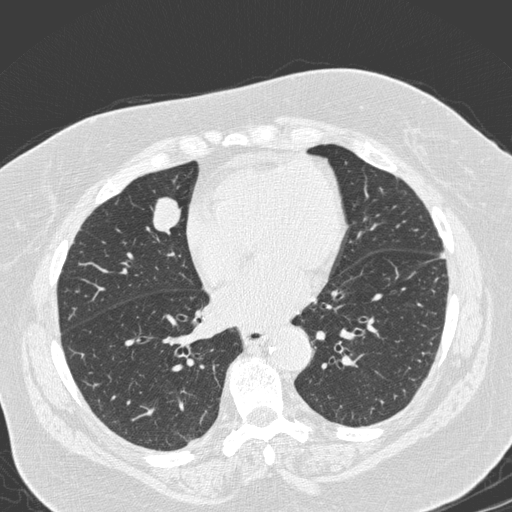
One axial slice (92 of 280, counting up from the lowest) of a chest CT acquired at 120 kVp with the D kernel; the image is 341 mm wide and the slice is 1.00 mm thick.
Pulmonary nodule at left=153, top=197, right=181, bottom=234 (box = the union of the readers' outlines on this slice), outlined by all four readers; median longest diameter on this slice 24.1 mm (readers' outlines 22.8–24.8 mm). Ratings, median across the readers with their spread, for the whole nodule: texture 5/5 (solid) from all four readers; margin 4.5/5 at the median of four readers, spread 4/5 to 5/5 (circumscribed); sphericity 4.5/5 at the median of four readers, spread 3/5 (ovoid) to 5/5 (round); calcification absent, all four readers agreeing; internal structure soft tissue from all four readers; subtlety 5/5 from all four readers; median malignancy likelihood 4.5/5 (readers ranged 2–5). Scale key (1–5): texture non-solid→solid, margin indistinct→circumscribed, sphericity linear→round, subtlety extremely subtle→obvious, malignancy likelihood highly unlikely→highly suspicious of cancer. Box edges are in pixels from the top-left corner of the image.